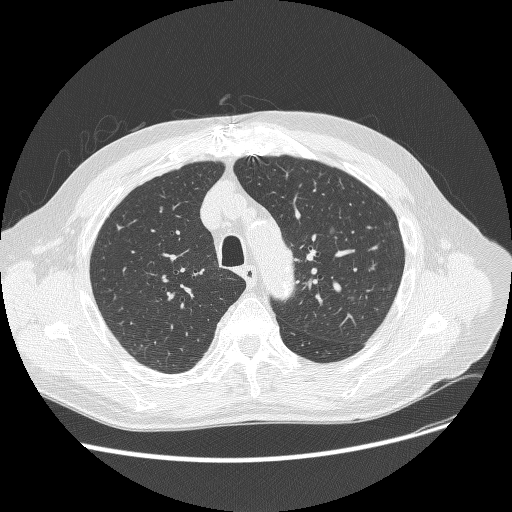
Axial chest CT slice 208 of 268 (counted from the lowest slice); 1.25 mm thick, image width 380 mm. Pulmonary nodule, outlined by three of the four readers. Box on this slice left=328, top=225, right=336, bottom=235, the union of the readers' outlines on this slice; median longest diameter on this slice 7.7 mm (readers' outlines 6.0–8.0 mm). Ratings, median across the readers with their spread, for the whole nodule: texture 1/5 (non-solid) at the median of three readers, spread 1/5 (non-solid) to 2/5; median margin 1/5 (indistinct) (readers ranged 1/5 (indistinct) to 3/5); median sphericity 4/5 (readers ranged 3/5 (ovoid) to 4/5); calcification absent from all three readers; internal structure soft tissue from all three readers; subtlety 2/5 at the median of three readers, spread 1–2; malignancy likelihood 2/5 at the median of three readers, spread 2–3. Scale key (1–5): texture non-solid→solid, margin indistinct→circumscribed, sphericity linear→round, subtlety extremely subtle→obvious, malignancy likelihood highly unlikely→highly suspicious of cancer. Box edges are in pixels from the top-left corner of the image.
Scan settings: 120 kVp, BONE reconstruction kernel.